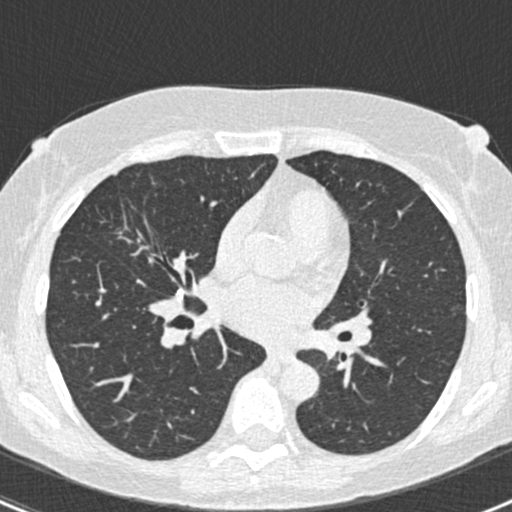
Axial slice 239 of 429 of a chest CT (slice 1 is the lowest), reconstructed with the B30f kernel at 120 kVp; 0.75 mm slice thickness and 300 mm image width.
Pulmonary nodule at left=137, top=239, right=140, bottom=243 (box = the union of the readers' outlines on this slice), outlined three times (the source holds two more outlines, not used); longest diameter on this slice 2.3 mm on average over the three outlines (1.7–2.6 mm). Ratings, by the readers' most common answer with dissent counted, for the whole nodule: texture 5/5 (solid), all three readers agreeing; margin 5/5 (circumscribed), all three readers agreeing; sphericity split among the readers: 2/5 (one), 3/5 (ovoid) (one), 5/5 (round) (one); calcification solid calcification, all three readers agreeing; internal structure soft tissue, all three readers agreeing; most readers (two of three) put subtlety at 4/5, others 5/5 (one); malignancy likelihood 1/5 from all three readers. Scale key (1–5): texture non-solid→solid, margin indistinct→circumscribed, sphericity linear→round, subtlety extremely subtle→obvious, malignancy likelihood highly unlikely→highly suspicious of cancer. Box edges are in pixels from the top-left corner of the image.